Axial slice 94 of 141 of a chest CT (slice 1 is the lowest), reconstructed with the LUNG kernel at 120 kVp; 2.50 mm slice thickness and 390 mm image width.
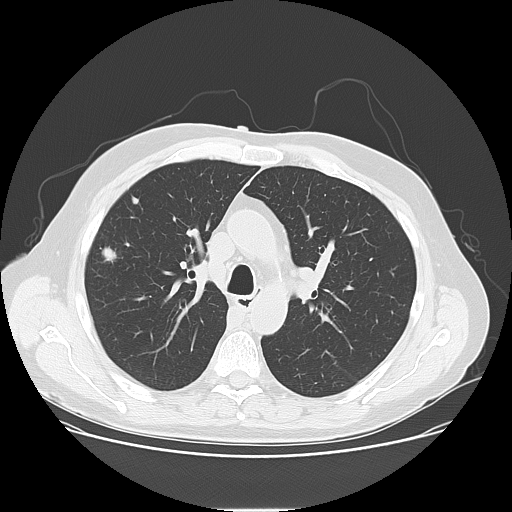
Two pulmonary nodules on this slice, listed from the image's left to its right. (1) Pulmonary nodule outlined by all four readers; box left=100, top=246, right=117, bottom=262 (the union of the readers' outlines on this slice); longest diameter on this slice 12.8 mm on average over the four outlines (11.9–14.3 mm). Ratings, by the readers' most common answer with dissent counted, for the whole nodule: texture 5/5 (solid) from all four readers; margin 5/5 (circumscribed) by two of four readers; the rest gave 3/5 (one), 4/5 (one); most readers (three of four) put sphericity at 3/5 (ovoid), others 2/5 (one); calcification absent, all four readers agreeing; internal structure soft tissue, all four readers agreeing; subtlety 5/5 from all four readers; malignancy likelihood 5/5 by three of four readers; the rest gave 3/5 (one). (2) Pulmonary nodule outlined by all four readers; box left=132, top=196, right=139, bottom=204 (the union of the readers' outlines on this slice); longest diameter on this slice 6.4 mm on average over the four outlines (5.8–7.6 mm). Ratings, by the readers' most common answer with dissent counted, for the whole nodule: texture 5/5 (solid) from all four readers; most readers (three of four) put margin at 5/5 (circumscribed), others 4/5 (one); sphericity 3/5 (ovoid) by two of four readers; the rest gave 2/5 (one), 5/5 (round) (one); calcification absent by three of four readers, solid calcification (one); internal structure soft tissue, all four readers agreeing; subtlety 5/5 by two of four readers; the rest gave 1/5 (one), 4/5 (one); most readers (three of four) put malignancy likelihood at 3/5, others 1/5 (one). Scale key (1–5): texture non-solid→solid, margin indistinct→circumscribed, sphericity linear→round, subtlety extremely subtle→obvious, malignancy likelihood highly unlikely→highly suspicious of cancer. Box edges are in pixels from the top-left corner of the image.